One axial slice (123 of 148, counting up from the lowest) of a chest CT acquired at 120 kVp with the STANDARD kernel; the image is 360 mm wide and the slice is 2.50 mm thick.
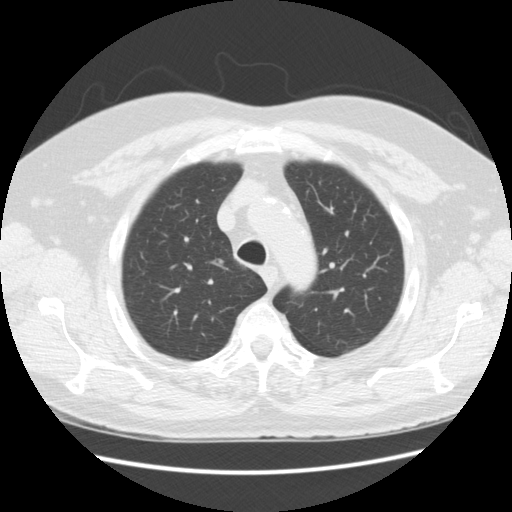
Pulmonary nodule outlined by one of the four readers; box left=217, top=258, right=224, bottom=266 (that reader's outline on this slice); longest diameter on this slice 7.5 mm. That reader's ratings, for the whole nodule: texture 5/5 (solid); margin 5/5 (circumscribed); sphericity 3/5 (ovoid); calcification absent; internal structure soft tissue; subtlety 4/5; malignancy likelihood 2/5. Scale key (1–5): texture non-solid→solid, margin indistinct→circumscribed, sphericity linear→round, subtlety extremely subtle→obvious, malignancy likelihood highly unlikely→highly suspicious of cancer. Box edges are in pixels from the top-left corner of the image.